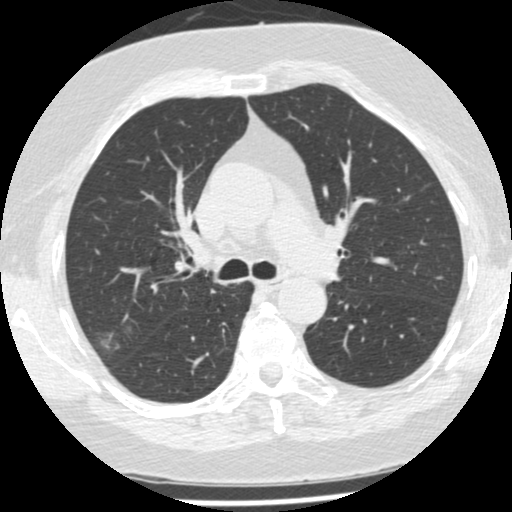
This is axial slice 321 of 487 (slice 1 is the lowest) of a chest CT; the image is 300 mm wide and the slice is 1.25 mm thick. Pulmonary nodule outlined by two of the four readers, one of them on this slice; box left=93, top=333, right=120, bottom=355 (the one reader's outline on this slice); longest diameter on this slice 18.1 mm. Ratings across the readers, for the whole nodule: texture 3/5 (part-solid), both readers agreeing; margin from 1/5 (indistinct) to 2/5 across the two readers; sphericity 4/5 from both readers; calcification absent from both readers; internal structure soft tissue, both readers agreeing; subtlety 4/5 from both readers; malignancy likelihood from 3/5 to 4/5 across the two readers. Scale key (1–5): texture non-solid→solid, margin indistinct→circumscribed, sphericity linear→round, subtlety extremely subtle→obvious, malignancy likelihood highly unlikely→highly suspicious of cancer. Box edges are in pixels from the top-left corner of the image.
Tube voltage 120 kVp; convolution kernel STANDARD.